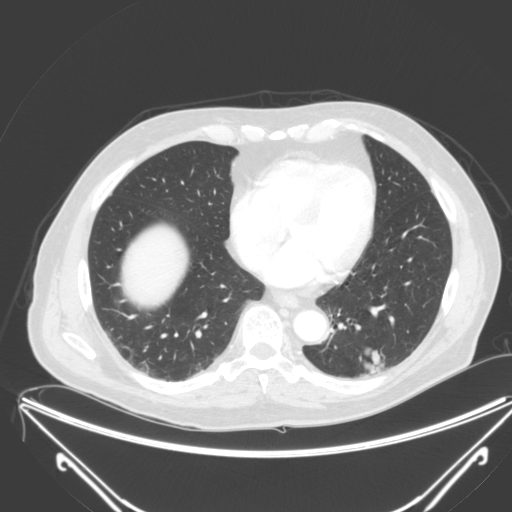
One axial slice (81 of 250, counting up from the lowest) of a chest CT acquired at 120 kVp with the B kernel; the image is 427 mm wide and the slice is 2.00 mm thick.
Pulmonary nodule at left=361, top=347, right=386, bottom=377 (box = the union of the readers' outlines on this slice), outlined by all four readers; median longest diameter on this slice 23.4 mm (readers' outlines 21.1–26.4 mm). Ratings, median across the readers with their spread, for the whole nodule: texture 4.5/5 at the median of four readers, spread 4/5 to 5/5 (solid); median margin 3/5 (readers ranged 2/5 to 4/5); sphericity 3/5 (ovoid) at the median of four readers, spread 3/5 (ovoid) to 5/5 (round); calcification absent from all four readers; internal structure soft tissue, all four readers agreeing; subtlety 5/5 from all four readers; malignancy likelihood 3.5/5 at the median of four readers, spread 3–5. Scale key (1–5): texture non-solid→solid, margin indistinct→circumscribed, sphericity linear→round, subtlety extremely subtle→obvious, malignancy likelihood highly unlikely→highly suspicious of cancer. Box edges are in pixels from the top-left corner of the image.